Chest CT, axial plane, 120 kVp, kernel STANDARD. Slice 93/154 from the bottom of the scan; thickness 2.50 mm; image width 350 mm.
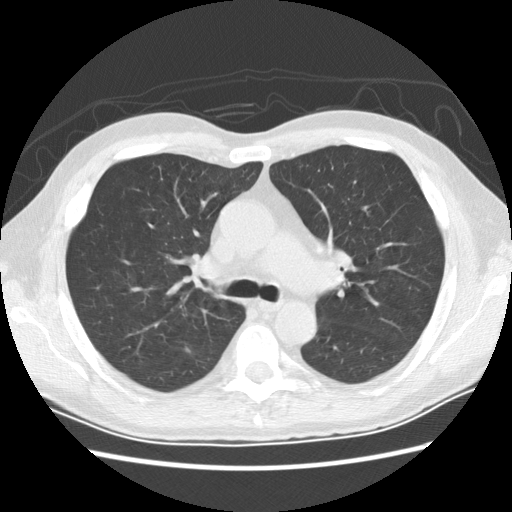
No nodule of 3 mm or larger was outlined by any of the four readers on this slice.